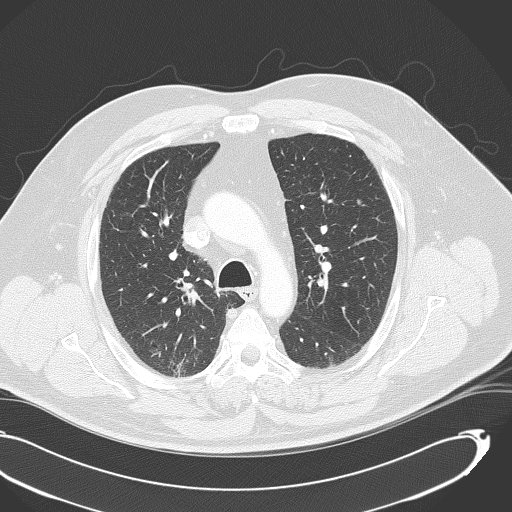
This is axial slice 248 of 333 (slice 1 is the lowest) of a chest CT; the image is 397 mm wide and the slice is 2.00 mm thick. Pulmonary nodule outlined by two of the four readers; box left=357, top=199, right=362, bottom=205 (the union of the readers' outlines on this slice); the two outlines give a longest diameter on this slice between 5.0 and 5.6 mm. Ratings across the readers, for the whole nodule: texture from 4/5 to 5/5 (solid) across the two readers; margin from 4/5 to 5/5 (circumscribed) across the two readers; sphericity from 4/5 to 5/5 (round) across the two readers; calcification absent, both readers agreeing; internal structure soft tissue from both readers; subtlety 3/5 from both readers; malignancy likelihood from 2/5 to 3/5 across the two readers. Scale key (1–5): texture non-solid→solid, margin indistinct→circumscribed, sphericity linear→round, subtlety extremely subtle→obvious, malignancy likelihood highly unlikely→highly suspicious of cancer. Box edges are in pixels from the top-left corner of the image.
Acquired at 120 kVp and reconstructed with the B70f kernel.